Chest CT, axial plane, 120 kVp, kernel B30f. Slice 312/493 from the bottom of the scan; thickness 0.75 mm; image width 390 mm.
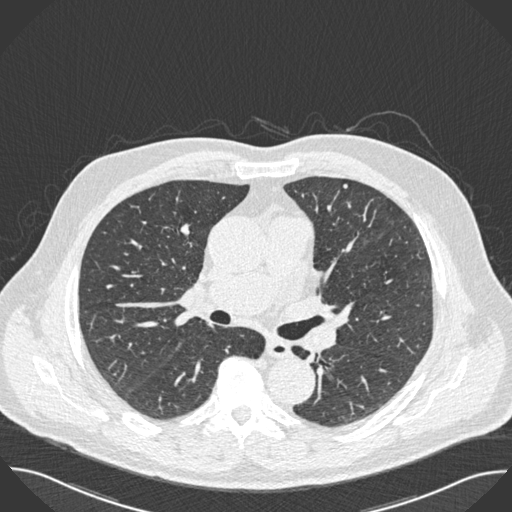
Pulmonary nodule, outlined by one of the four readers. Box on this slice left=343, top=184, right=348, bottom=189, that reader's outline on this slice; longest diameter on this slice 4.4 mm. That reader's ratings, for the whole nodule: texture 5/5 (solid); margin 5/5 (circumscribed); sphericity 5/5 (round); calcification absent; internal structure soft tissue; subtlety 5/5; malignancy likelihood 2/5. Scale key (1–5): texture non-solid→solid, margin indistinct→circumscribed, sphericity linear→round, subtlety extremely subtle→obvious, malignancy likelihood highly unlikely→highly suspicious of cancer. Box edges are in pixels from the top-left corner of the image.